Axial chest CT slice 73 of 110 (counted from the lowest slice); tube voltage 135 kVp, convolution kernel FC01; slices 3.00 mm thick, image width 375 mm.
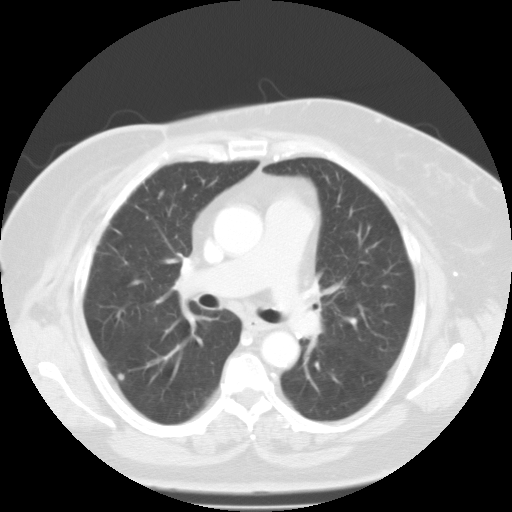
Pulmonary nodule at left=117, top=373, right=125, bottom=381 (box = the union of the readers' outlines on this slice), outlined by two of the four readers; longest diameter on this slice 5.9 mm on average over the two outlines (5.3–6.5 mm). The readers' prevailing ratings and who disagreed, for the whole nodule: texture 5/5 (solid), both readers agreeing; margin 4/5 from both readers; sphericity 5/5 (round), both readers agreeing; calcification absent from both readers; internal structure soft tissue from both readers; subtlety split among the readers: 4/5 (one), 5/5 (one); malignancy likelihood 3/5 from both readers. Scale key (1–5): texture non-solid→solid, margin indistinct→circumscribed, sphericity linear→round, subtlety extremely subtle→obvious, malignancy likelihood highly unlikely→highly suspicious of cancer. Box edges are in pixels from the top-left corner of the image.